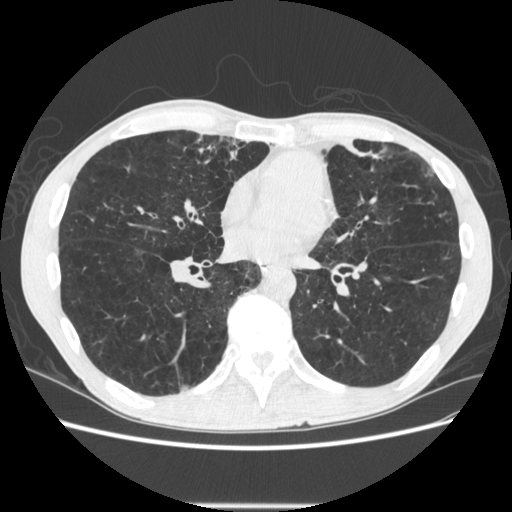
Axial chest CT slice 271 of 605 (counted from the lowest slice); 1.25 mm thick, image width 360 mm. Pulmonary nodule outlined by two of the four readers; box left=180, top=385, right=190, bottom=393 (the union of the readers' outlines on this slice); median longest diameter on this slice 7.4 mm (readers' outlines 7.0–7.9 mm). Median ratings and the readers' spread, for the whole nodule: texture 5/5 (solid) from both readers; margin 5/5 (circumscribed) from both readers; sphericity 3.5/5 at the median of two readers, spread 3/5 (ovoid) to 4/5; calcification absent from both readers; internal structure soft tissue, both readers agreeing; subtlety 4/5, both readers agreeing; malignancy likelihood 3/5 from both readers. Scale key (1–5): texture non-solid→solid, margin indistinct→circumscribed, sphericity linear→round, subtlety extremely subtle→obvious, malignancy likelihood highly unlikely→highly suspicious of cancer. Box edges are in pixels from the top-left corner of the image.
Scan settings: 120 kVp, STANDARD reconstruction kernel.